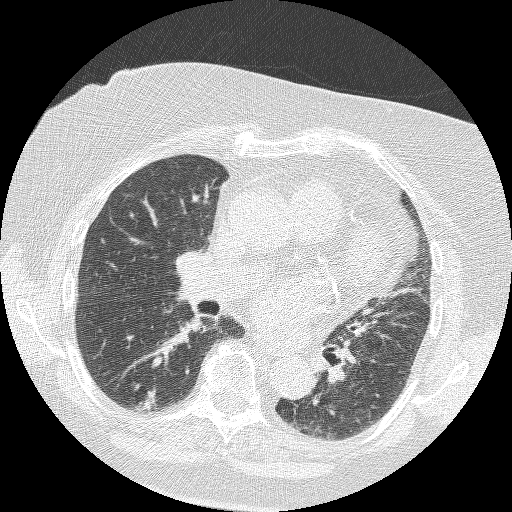
One axial slice (143 of 235, counting up from the lowest) of a chest CT acquired at 120 kVp with the BONE kernel; the image is 320 mm wide and the slice is 1.25 mm thick.
Pulmonary nodule outlined by two of the four readers; box left=137, top=389, right=158, bottom=411 (the union of the readers' outlines on this slice); longest diameter on this slice 15.3 mm on average over the two outlines (13.9–16.6 mm). Ratings, by the readers' most common answer with dissent counted, for the whole nodule: texture 5/5 (solid) from both readers; margin split among the readers: 2/5 (one), 5/5 (circumscribed) (one); sphericity split among the readers: 1/5 (linear) (one), 2/5 (one); calcification absent, both readers agreeing; internal structure soft tissue, both readers agreeing; subtlety 5/5 from both readers; malignancy likelihood 3/5 from both readers. Scale key (1–5): texture non-solid→solid, margin indistinct→circumscribed, sphericity linear→round, subtlety extremely subtle→obvious, malignancy likelihood highly unlikely→highly suspicious of cancer. Box edges are in pixels from the top-left corner of the image.